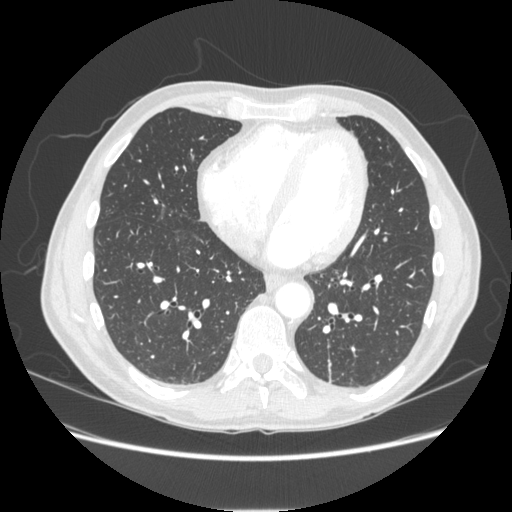
Axial chest CT slice 89 of 253 (counted from the lowest slice); tube voltage 120 kVp, convolution kernel STANDARD; slices 1.25 mm thick, image width 380 mm.
Pulmonary nodule at left=342, top=314, right=347, bottom=318 (box = that reader's outline on this slice), outlined by one of the four readers; longest diameter on this slice 4.0 mm. Ratings by that reader, for the whole nodule: texture 5/5 (solid); margin 5/5 (circumscribed); sphericity 4/5; calcification absent; internal structure soft tissue; subtlety 1/5; malignancy likelihood 2/5. Scale key (1–5): texture non-solid→solid, margin indistinct→circumscribed, sphericity linear→round, subtlety extremely subtle→obvious, malignancy likelihood highly unlikely→highly suspicious of cancer. Box edges are in pixels from the top-left corner of the image.